Axial slice 70 of 145 of a chest CT (slice 1 is the lowest), reconstructed with the STANDARD kernel at 120 kVp; 2.50 mm slice thickness and 380 mm image width.
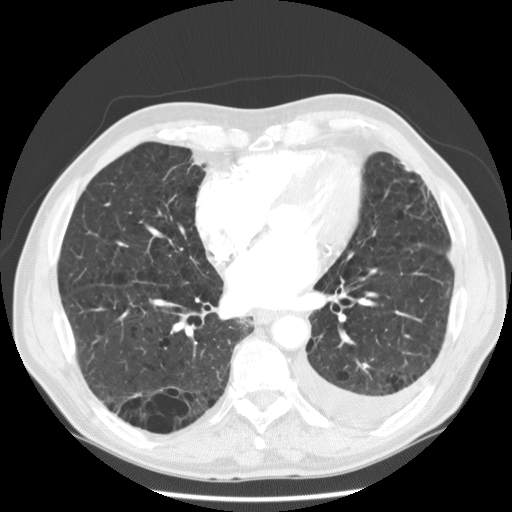
The readers outlined no nodule of 3 mm or more on this slice.